Chest CT, axial plane, 140 kVp, kernel BONE. Slice 61/132 from the bottom of the scan; thickness 2.50 mm; image width 330 mm.
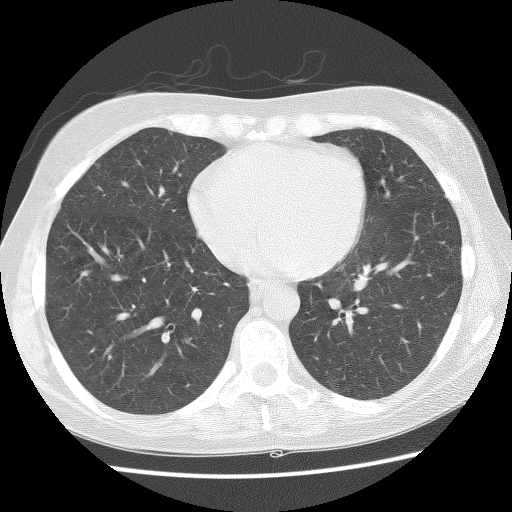
Pulmonary nodule, outlined by one of the four readers. Box on this slice left=95, top=163, right=100, bottom=170, that reader's outline on this slice; longest diameter on this slice 5.2 mm. That reader's ratings, for the whole nodule: texture 5/5 (solid); margin 5/5 (circumscribed); sphericity 4/5; calcification absent; internal structure soft tissue; subtlety 4/5; malignancy likelihood 2/5. Scale key (1–5): texture non-solid→solid, margin indistinct→circumscribed, sphericity linear→round, subtlety extremely subtle→obvious, malignancy likelihood highly unlikely→highly suspicious of cancer. Box edges are in pixels from the top-left corner of the image.